Axial slice 94 of 325 of a chest CT (slice 1 is the lowest), reconstructed with the D kernel at 120 kVp; 1.00 mm slice thickness and 400 mm image width.
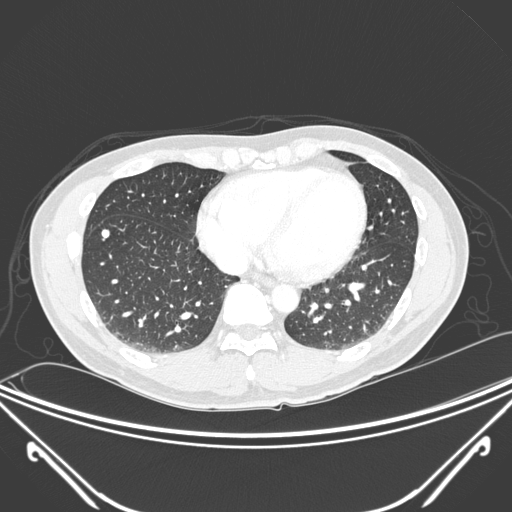
Pulmonary nodule at left=101, top=230, right=109, bottom=238 (box = the union of the readers' outlines on this slice), outlined by two of the four readers; longest diameter on this slice 7.4 mm on average over the two outlines (7.0–7.8 mm). Ratings, by the readers' most common answer with dissent counted, for the whole nodule: texture 5/5 (solid) from both readers; margin split among the readers: 4/5 (one), 5/5 (circumscribed) (one); sphericity 4/5, both readers agreeing; calcification absent from both readers; internal structure soft tissue from both readers; subtlety 5/5, both readers agreeing; malignancy likelihood split among the readers: 3/5 (one), 4/5 (one). Scale key (1–5): texture non-solid→solid, margin indistinct→circumscribed, sphericity linear→round, subtlety extremely subtle→obvious, malignancy likelihood highly unlikely→highly suspicious of cancer. Box edges are in pixels from the top-left corner of the image.